Chest CT, axial plane, 120 kVp, kernel B. Slice 508/590 from the bottom of the scan; thickness 0.90 mm; image width 321 mm.
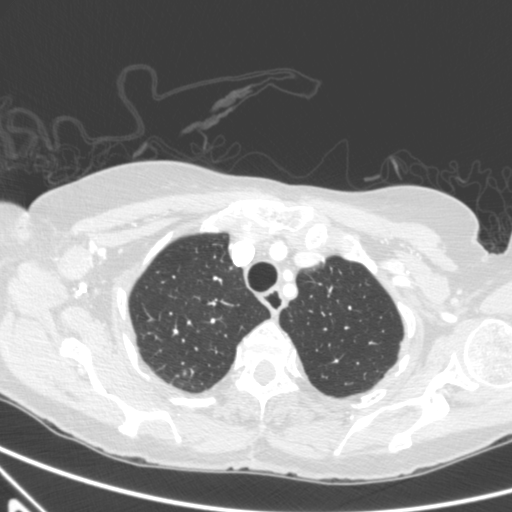
Pulmonary nodule, outlined by three of the four readers. Box on this slice left=182, top=369, right=187, bottom=376, the union of the readers' outlines on this slice; median longest diameter on this slice 4.2 mm (readers' outlines 2.3–4.9 mm). Median ratings and the readers' spread, for the whole nodule: median texture 4/5 (readers ranged 4/5 to 5/5 (solid)); margin 4/5 at the median of three readers, spread 3/5 to 5/5 (circumscribed); sphericity 4/5 at the median of three readers, spread 3/5 (ovoid) to 5/5 (round); calcification absent, all three readers agreeing; internal structure soft tissue from all three readers; subtlety 3/5, all three readers agreeing; malignancy likelihood 3/5 at the median of three readers, spread 2–3. Scale key (1–5): texture non-solid→solid, margin indistinct→circumscribed, sphericity linear→round, subtlety extremely subtle→obvious, malignancy likelihood highly unlikely→highly suspicious of cancer. Box edges are in pixels from the top-left corner of the image.